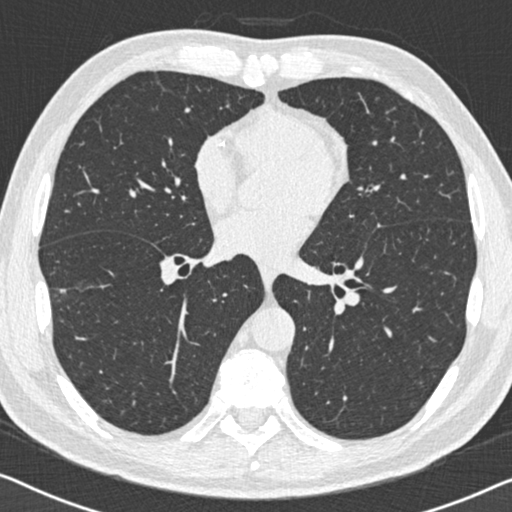
Chest CT, axial plane, 120 kVp, kernel B30f. Slice 289/558 from the bottom of the scan; thickness 0.75 mm; image width 332 mm.
Pulmonary nodule outlined by all four readers; box left=59, top=289, right=66, bottom=295 (the union of the readers' outlines on this slice); longest diameter on this slice 4.6 mm on average over the four outlines (2.9–5.6 mm). The readers' prevailing ratings and who disagreed, for the whole nodule: texture 5/5 (solid) by two of four readers; the rest gave 3/5 (part-solid) (one), 4/5 (one); margin 4/5 by two of four readers; the rest gave 1/5 (indistinct) (one), 2/5 (one); sphericity split among the readers: 2/5 (two), 4/5 (two); calcification absent, all four readers agreeing; internal structure soft tissue, all four readers agreeing; most readers (three of four) put subtlety at 5/5, others 4/5 (one); most readers (three of four) put malignancy likelihood at 4/5, others 5/5 (one). Scale key (1–5): texture non-solid→solid, margin indistinct→circumscribed, sphericity linear→round, subtlety extremely subtle→obvious, malignancy likelihood highly unlikely→highly suspicious of cancer. Box edges are in pixels from the top-left corner of the image.